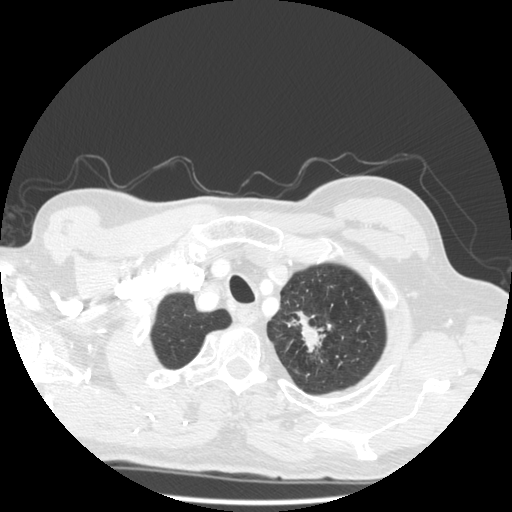
Slice 456/501 of a chest CT, counting up from the lowest; image width 360 mm, slice thickness 1.25 mm. Pulmonary nodule outlined by three of the four readers; box left=285, top=311, right=326, bottom=353 (the union of the readers' outlines on this slice); median longest diameter on this slice 29.6 mm (readers' outlines 29.2–31.5 mm). Ratings, median across the readers with their spread, for the whole nodule: texture 5/5 (solid) at the median of three readers, spread 4/5 to 5/5 (solid); margin 3/5 at the median of three readers, spread 1/5 (indistinct) to 5/5 (circumscribed); sphericity 3/5 (ovoid) at the median of three readers, spread 2/5 to 5/5 (round); calcification absent, all three readers agreeing; internal structure soft tissue, all three readers agreeing; subtlety 5/5, all three readers agreeing; malignancy likelihood 5/5 at the median of three readers, spread 4–5. Scale key (1–5): texture non-solid→solid, margin indistinct→circumscribed, sphericity linear→round, subtlety extremely subtle→obvious, malignancy likelihood highly unlikely→highly suspicious of cancer. Box edges are in pixels from the top-left corner of the image.
Acquired at 140 kVp and reconstructed with the STANDARD kernel.